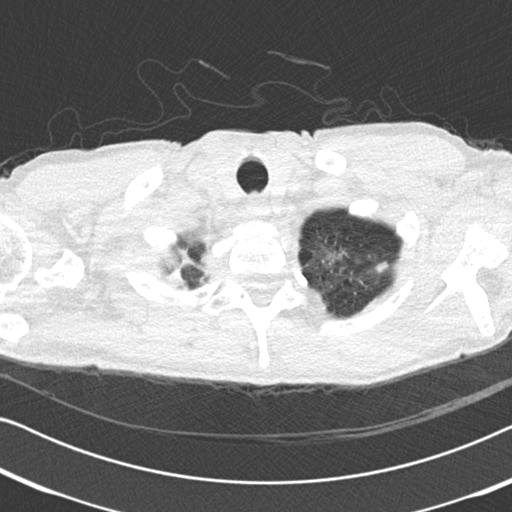
Axial chest CT slice 213 of 225 (counted from the lowest slice); tube voltage 120 kVp, convolution kernel B30f; slices 2.00 mm thick, image width 330 mm.
Pulmonary nodule outlined by one of the four readers; box left=375, top=262, right=388, bottom=273 (that reader's outline on this slice); longest diameter on this slice 9.8 mm. That reader's ratings, for the whole nodule: texture 4/5; margin 2/5; sphericity 3/5 (ovoid); calcification absent; internal structure soft tissue; subtlety 4/5; malignancy likelihood 2/5. Scale key (1–5): texture non-solid→solid, margin indistinct→circumscribed, sphericity linear→round, subtlety extremely subtle→obvious, malignancy likelihood highly unlikely→highly suspicious of cancer. Box edges are in pixels from the top-left corner of the image.